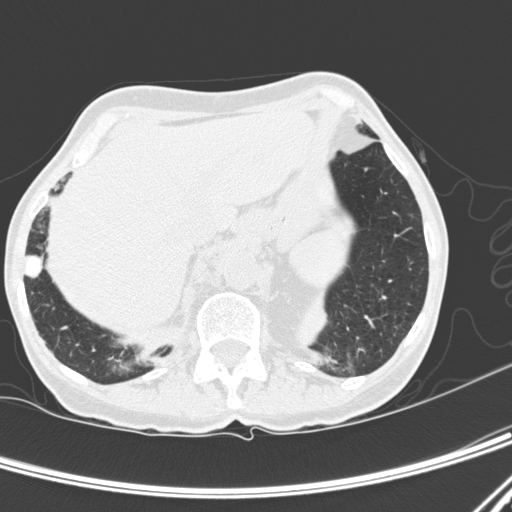
Axial chest CT slice 49 of 300 (counted from the lowest slice); tube voltage 120 kVp, convolution kernel D; slices 1.00 mm thick, image width 311 mm.
Pulmonary nodule, outlined by all four readers. Box on this slice left=23, top=253, right=43, bottom=280, the union of the readers' outlines on this slice; longest diameter on this slice 15.3 mm on average over the four outlines (13.7–16.4 mm). The readers' prevailing ratings and who disagreed, for the whole nodule: texture 5/5 (solid), all four readers agreeing; margin 5/5 (circumscribed), all four readers agreeing; most readers (three of four) put sphericity at 4/5, others 5/5 (round) (one); calcification solid calcification by three of four readers, absent (one); internal structure soft tissue, all four readers agreeing; subtlety 5/5 from all four readers; most readers (three of four) put malignancy likelihood at 1/5, others 4/5 (one). Scale key (1–5): texture non-solid→solid, margin indistinct→circumscribed, sphericity linear→round, subtlety extremely subtle→obvious, malignancy likelihood highly unlikely→highly suspicious of cancer. Box edges are in pixels from the top-left corner of the image.